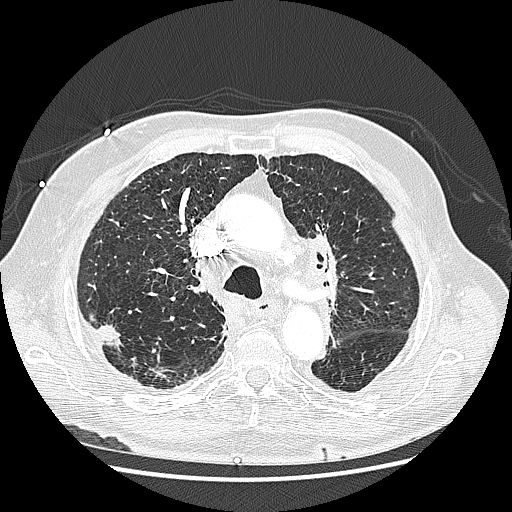
Slice 178/242 of a chest CT, counting up from the lowest; image width 360 mm, slice thickness 1.25 mm. Pulmonary nodule outlined by three of the four readers; box left=95, top=324, right=122, bottom=347 (the union of the readers' outlines on this slice); longest diameter on this slice 18.6–21.3 mm across the three outlines. Ratings across the readers, for the whole nodule: texture 5/5 (solid), all three readers agreeing; margin from 3/5 to 5/5 (circumscribed) across the three readers; sphericity from 3/5 (ovoid) to 4/5 across the three readers; calcification absent, all three readers agreeing; internal structure soft tissue from all three readers; subtlety 4–5/5 (the readers disagree); malignancy likelihood 4–5/5 (the readers disagree). Scale key (1–5): texture non-solid→solid, margin indistinct→circumscribed, sphericity linear→round, subtlety extremely subtle→obvious, malignancy likelihood highly unlikely→highly suspicious of cancer. Box edges are in pixels from the top-left corner of the image.
Scan settings: 120 kVp, LUNG reconstruction kernel.